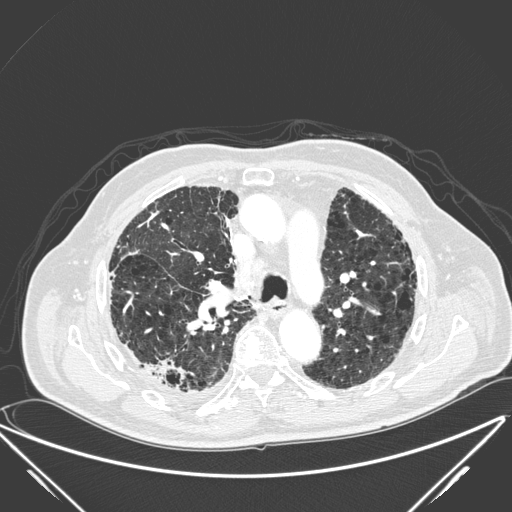
Chest CT, axial plane, 120 kVp, kernel D. Slice 153/278 from the bottom of the scan; thickness 1.00 mm; image width 416 mm.
Pulmonary nodule outlined by all four readers, three of them on this slice; box left=149, top=357, right=194, bottom=381 (the union of the readers' outlines on this slice); longest diameter on this slice 5.1–37.5 mm across the three outlines. The readers' ratings, as ranges where they differ, for the whole nodule: texture 5/5 (solid) from all four readers; margin from 1/5 (indistinct) to 5/5 (circumscribed) across the four readers; sphericity from 2/5 to 5/5 (round) across the four readers; calcification absent, all four readers agreeing; internal structure soft tissue from all four readers; subtlety 4–5/5 (the readers disagree); malignancy likelihood rated between 3 and 5 out of 5 by the four readers. Scale key (1–5): texture non-solid→solid, margin indistinct→circumscribed, sphericity linear→round, subtlety extremely subtle→obvious, malignancy likelihood highly unlikely→highly suspicious of cancer. Box edges are in pixels from the top-left corner of the image.